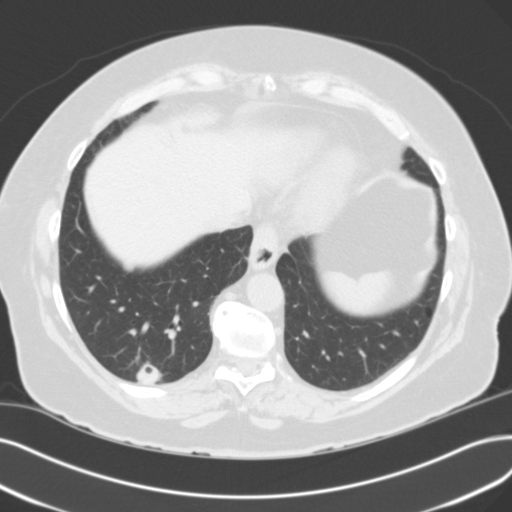
This is axial slice 42 of 112 (slice 1 is the lowest) of a chest CT; the image is 364 mm wide and the slice is 3.00 mm thick. Pulmonary nodule at left=136, top=362, right=161, bottom=385 (box = the union of the readers' outlines on this slice), outlined by all four readers; longest diameter on this slice 18.0 mm on average over the four outlines (16.9–20.0 mm). The readers' prevailing ratings and who disagreed, for the whole nodule: texture 5/5 (solid) by two of four readers; the rest gave 3/5 (part-solid) (one), 4/5 (one); margin 5/5 (circumscribed) by two of four readers; the rest gave 3/5 (one), 4/5 (one); sphericity 5/5 (round) by three of four readers; the rest gave 3/5 (ovoid) (one); calcification absent from all four readers; internal structure soft tissue, all four readers agreeing; subtlety 5/5 from all four readers; malignancy likelihood 5/5 by two of four readers; the rest gave 2/5 (one), 3/5 (one). Scale key (1–5): texture non-solid→solid, margin indistinct→circumscribed, sphericity linear→round, subtlety extremely subtle→obvious, malignancy likelihood highly unlikely→highly suspicious of cancer. Box edges are in pixels from the top-left corner of the image.
Tube voltage 120 kVp; convolution kernel B31f.